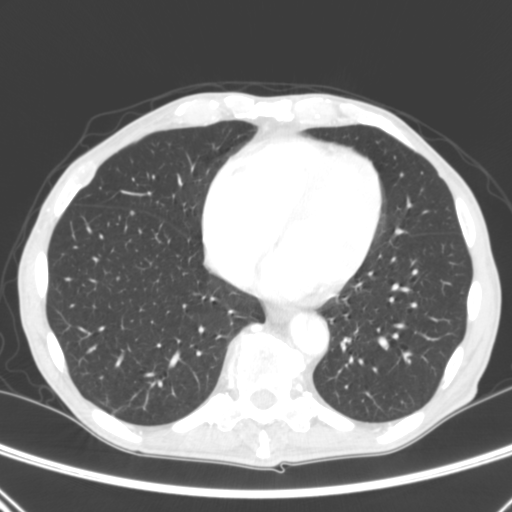
Axial chest CT slice 94 of 290 (counted from the lowest slice); tube voltage 120 kVp, convolution kernel B; slices 2.00 mm thick, image width 327 mm.
Pulmonary nodule at left=130, top=210, right=135, bottom=215 (box = that reader's outline on this slice), outlined by one of the four readers; longest diameter on this slice 3.4 mm. That reader's ratings, for the whole nodule: texture 5/5 (solid); margin 5/5 (circumscribed); sphericity 5/5 (round); calcification absent; internal structure soft tissue; subtlety 5/5; malignancy likelihood 3/5. Scale key (1–5): texture non-solid→solid, margin indistinct→circumscribed, sphericity linear→round, subtlety extremely subtle→obvious, malignancy likelihood highly unlikely→highly suspicious of cancer. Box edges are in pixels from the top-left corner of the image.